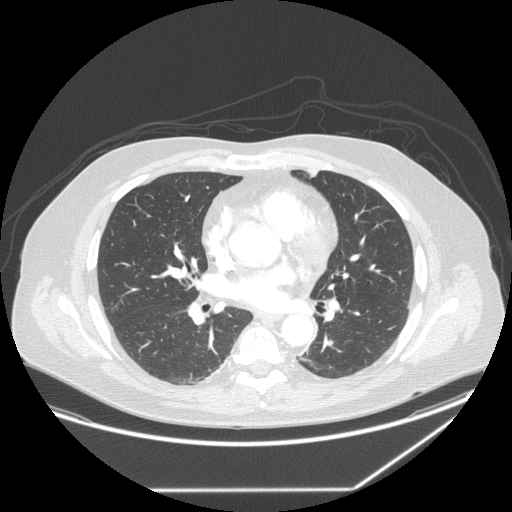
This is axial slice 135 of 258 (slice 1 is the lowest) of a chest CT; the image is 440 mm wide and the slice is 1.25 mm thick. Pulmonary nodule at left=327, top=340, right=334, bottom=346 (box = the union of the readers' outlines on this slice), outlined by three of the four readers; median longest diameter on this slice 5.5 mm (readers' outlines 5.0–6.2 mm). Median ratings and the readers' spread, for the whole nodule: texture 5/5 (solid) from all three readers; margin 5/5 (circumscribed), all three readers agreeing; sphericity 5/5 (round) from all three readers; calcification absent from all three readers; internal structure soft tissue, all three readers agreeing; median subtlety 3/5 (readers ranged 2–4); median malignancy likelihood 3/5 (readers ranged 2–3). Scale key (1–5): texture non-solid→solid, margin indistinct→circumscribed, sphericity linear→round, subtlety extremely subtle→obvious, malignancy likelihood highly unlikely→highly suspicious of cancer. Box edges are in pixels from the top-left corner of the image.
Tube voltage 120 kVp; convolution kernel STANDARD.